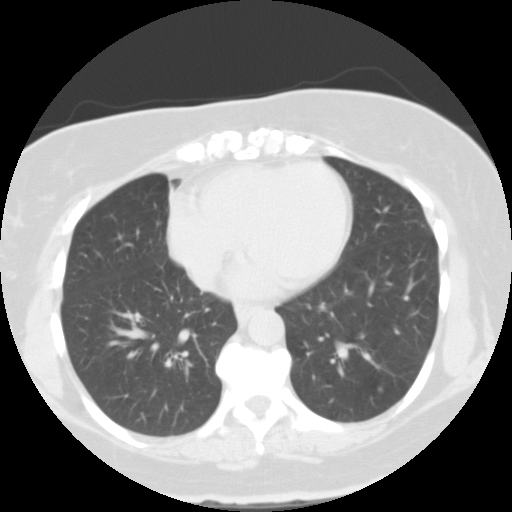
Slice 42/105 of a chest CT, counting up from the lowest; image width 336 mm, slice thickness 3.00 mm. Pulmonary nodule at left=376, top=386, right=384, bottom=393 (box = the union of the readers' outlines on this slice), outlined by all four readers, two of them on this slice; median longest diameter on this slice 3.4 mm (readers' outlines 0.9–5.9 mm). Median ratings and the readers' spread, for the whole nodule: texture 5/5 (solid), all four readers agreeing; margin 5/5 (circumscribed), all four readers agreeing; sphericity 5/5 (round), all four readers agreeing; calcification: solid calcification (three), central calcification (one); internal structure soft tissue, all four readers agreeing; subtlety 4.5/5 at the median of four readers, spread 3–5; malignancy likelihood 1/5 from all four readers. Scale key (1–5): texture non-solid→solid, margin indistinct→circumscribed, sphericity linear→round, subtlety extremely subtle→obvious, malignancy likelihood highly unlikely→highly suspicious of cancer. Box edges are in pixels from the top-left corner of the image.
Tube voltage 135 kVp; convolution kernel FC01.